Axial slice 76 of 113 of a chest CT (slice 1 is the lowest), reconstructed with the STANDARD kernel at 120 kVp; 2.50 mm slice thickness and 360 mm image width.
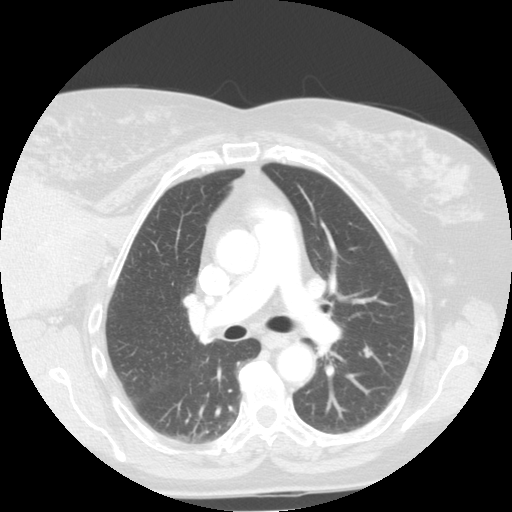
Pulmonary nodule at left=363, top=346, right=373, bottom=358 (box = the union of the readers' outlines on this slice), outlined by two of the four readers; the two outlines give a longest diameter on this slice between 8.0 and 8.9 mm. The readers' ratings, as ranges where they differ, for the whole nodule: texture 5/5 (solid) from both readers; margin from 4/5 to 5/5 (circumscribed) across the two readers; sphericity from 3/5 (ovoid) to 4/5 across the two readers; calcification absent, both readers agreeing; internal structure soft tissue from both readers; subtlety from 2/5 to 4/5 across the two readers; malignancy likelihood rated between 3 and 4 out of 5 by the two readers. Scale key (1–5): texture non-solid→solid, margin indistinct→circumscribed, sphericity linear→round, subtlety extremely subtle→obvious, malignancy likelihood highly unlikely→highly suspicious of cancer. Box edges are in pixels from the top-left corner of the image.